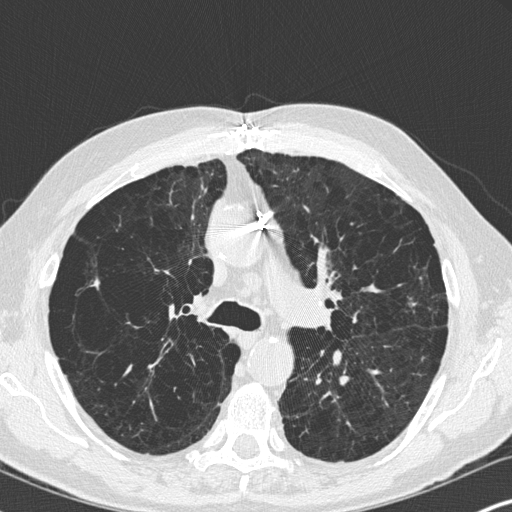
One axial slice (210 of 347, counting up from the lowest) of a chest CT acquired at 120 kVp with the B45f kernel; the image is 320 mm wide and the slice is 1.00 mm thick.
Pulmonary nodule at left=91, top=279, right=100, bottom=289 (box = the union of the readers' outlines on this slice), outlined by two of the four readers; longest diameter on this slice 5.2–6.6 mm across the two outlines. Ratings across the readers, for the whole nodule: texture 5/5 (solid), both readers agreeing; margin from 3/5 to 5/5 (circumscribed) across the two readers; sphericity 2/5, both readers agreeing; calcification absent, both readers agreeing; internal structure soft tissue from both readers; subtlety 3/5, both readers agreeing; malignancy likelihood rated between 2 and 3 out of 5 by the two readers. Scale key (1–5): texture non-solid→solid, margin indistinct→circumscribed, sphericity linear→round, subtlety extremely subtle→obvious, malignancy likelihood highly unlikely→highly suspicious of cancer. Box edges are in pixels from the top-left corner of the image.